Chest CT, axial plane, 130 kVp, kernel B31s. Slice 95/134 from the bottom of the scan; thickness 3.00 mm; image width 366 mm.
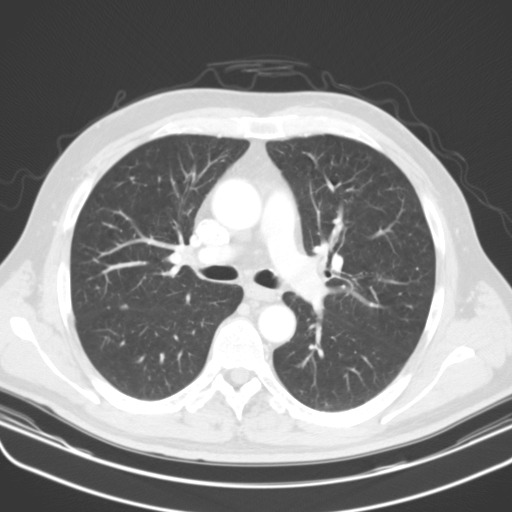
Pulmonary nodule at left=120, top=304, right=128, bottom=310 (box = the union of the readers' outlines on this slice), outlined by all four readers, three of them on this slice; the three outlines give a longest diameter on this slice between 5.4 and 5.8 mm. Ratings across the readers, for the whole nodule: texture 5/5 (solid), all four readers agreeing; margin from 4/5 to 5/5 (circumscribed) across the four readers; sphericity from 3/5 (ovoid) to 4/5 across the four readers; calcification: absent (two), solid calcification (one), central calcification (one); internal structure soft tissue from all four readers; subtlety 3–5/5 (the readers disagree); malignancy likelihood rated between 1 and 3 out of 5 by the four readers. Scale key (1–5): texture non-solid→solid, margin indistinct→circumscribed, sphericity linear→round, subtlety extremely subtle→obvious, malignancy likelihood highly unlikely→highly suspicious of cancer. Box edges are in pixels from the top-left corner of the image.